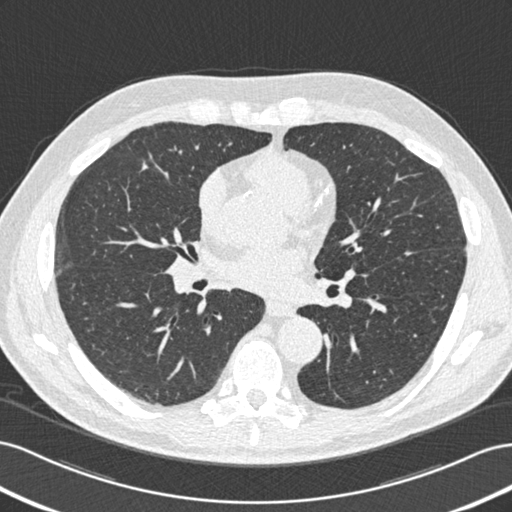
Axial slice 267 of 506 of a chest CT (slice 1 is the lowest), reconstructed with the B30f kernel at 120 kVp; 0.75 mm slice thickness and 358 mm image width.
Pulmonary nodule at left=143, top=164, right=147, bottom=169 (box = that reader's outline on this slice), outlined by one of the four readers; longest diameter on this slice 3.8 mm. That reader's ratings, for the whole nodule: texture 5/5 (solid); margin 4/5; sphericity 4/5; calcification absent; internal structure soft tissue; subtlety 3/5; malignancy likelihood 3/5. Scale key (1–5): texture non-solid→solid, margin indistinct→circumscribed, sphericity linear→round, subtlety extremely subtle→obvious, malignancy likelihood highly unlikely→highly suspicious of cancer. Box edges are in pixels from the top-left corner of the image.